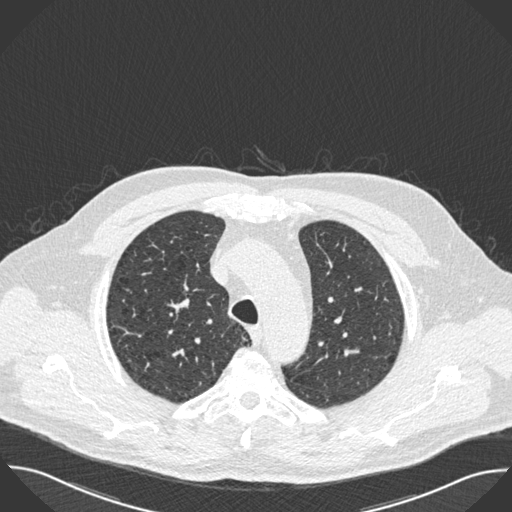
Axial chest CT slice 404 of 493 (counted from the lowest slice); 0.75 mm thick, image width 390 mm. No nodule 3 mm or larger was outlined here by any reader.
Scan settings: 120 kVp, B30f reconstruction kernel.